Axial slice 111 of 232 of a chest CT (slice 1 is the lowest), reconstructed with the STANDARD kernel at 120 kVp; 1.25 mm slice thickness and 360 mm image width.
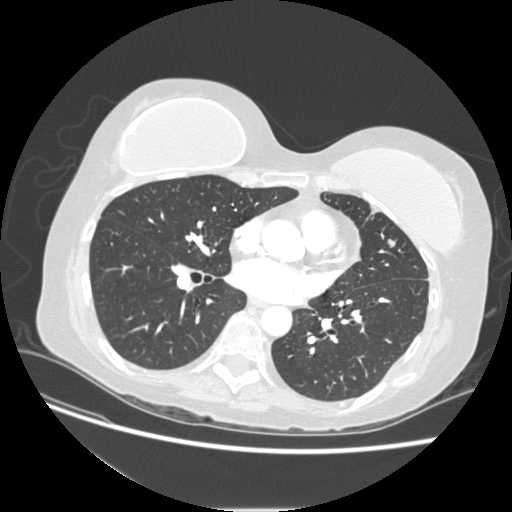
Pulmonary nodule, outlined by three of the four readers. Box on this slice left=387, top=238, right=396, bottom=249, the union of the readers' outlines on this slice; longest diameter on this slice 7.4 mm on average over the three outlines (6.9–8.2 mm). The readers' prevailing ratings and who disagreed, for the whole nodule: most readers (two of three) put texture at 5/5 (solid), others 4/5 (one); margin 5/5 (circumscribed), all three readers agreeing; most readers (two of three) put sphericity at 3/5 (ovoid), others 4/5 (one); calcification absent, all three readers agreeing; internal structure soft tissue, all three readers agreeing; subtlety 4/5 by two of three readers; the rest gave 2/5 (one); malignancy likelihood 3/5 from all three readers. Scale key (1–5): texture non-solid→solid, margin indistinct→circumscribed, sphericity linear→round, subtlety extremely subtle→obvious, malignancy likelihood highly unlikely→highly suspicious of cancer. Box edges are in pixels from the top-left corner of the image.